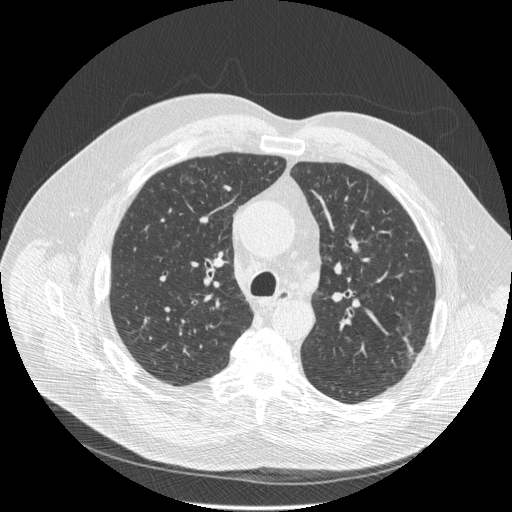
Axial slice 335 of 516 of a chest CT (slice 1 is the lowest), reconstructed with the STANDARD kernel at 120 kVp; 1.25 mm slice thickness and 420 mm image width.
Pulmonary nodule at left=401, top=332, right=413, bottom=358 (box = the union of the readers' outlines on this slice), outlined by three of the four readers; the three outlines give a longest diameter on this slice between 7.3 and 21.7 mm. Ratings across the readers, for the whole nodule: texture from 3/5 (part-solid) to 5/5 (solid) across the three readers; margin from 3/5 to 4/5 across the three readers; sphericity 2/5, all three readers agreeing; calcification absent, all three readers agreeing; internal structure soft tissue from all three readers; subtlety 5/5 from all three readers; malignancy likelihood 4/5 from all three readers. Scale key (1–5): texture non-solid→solid, margin indistinct→circumscribed, sphericity linear→round, subtlety extremely subtle→obvious, malignancy likelihood highly unlikely→highly suspicious of cancer. Box edges are in pixels from the top-left corner of the image.